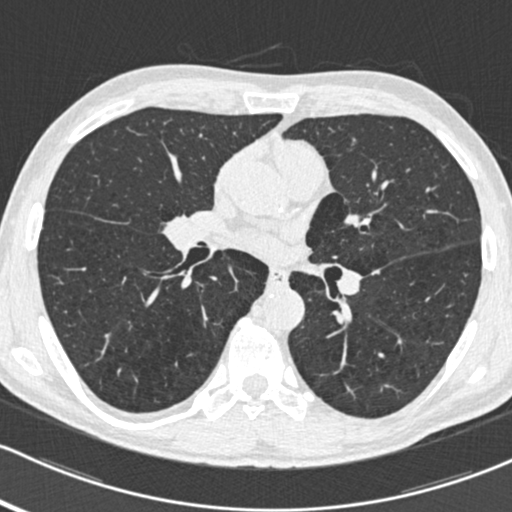
Chest CT, axial plane, 120 kVp, kernel B30f. Slice 276/483 from the bottom of the scan; thickness 0.75 mm; image width 316 mm.
Pulmonary nodule outlined by one of the four readers; box left=406, top=168, right=410, bottom=172 (that reader's outline on this slice); longest diameter on this slice 3.1 mm. Ratings by that reader, for the whole nodule: texture 5/5 (solid); margin 5/5 (circumscribed); sphericity 5/5 (round); calcification absent; internal structure soft tissue; subtlety 5/5; malignancy likelihood 2/5. Scale key (1–5): texture non-solid→solid, margin indistinct→circumscribed, sphericity linear→round, subtlety extremely subtle→obvious, malignancy likelihood highly unlikely→highly suspicious of cancer. Box edges are in pixels from the top-left corner of the image.